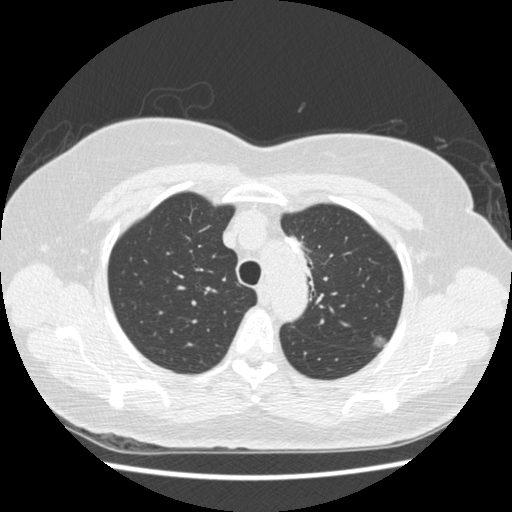
Axial chest CT slice 342 of 445 (counted from the lowest slice); tube voltage 120 kVp, convolution kernel STANDARD; slices 1.25 mm thick, image width 330 mm.
Pulmonary nodule at left=370, top=335, right=388, bottom=349 (box = the union of the readers' outlines on this slice), outlined by all four readers; longest diameter on this slice 9.2–11.3 mm across the four outlines. The readers' ratings, as ranges where they differ, for the whole nodule: texture from 1/5 (non-solid) to 4/5 across the four readers; margin from 2/5 to 5/5 (circumscribed) across the four readers; sphericity from 3/5 (ovoid) to 5/5 (round) across the four readers; calcification absent from all four readers; internal structure soft tissue, all four readers agreeing; subtlety from 3/5 to 5/5 across the four readers; malignancy likelihood from 2/5 to 5/5 across the four readers. Scale key (1–5): texture non-solid→solid, margin indistinct→circumscribed, sphericity linear→round, subtlety extremely subtle→obvious, malignancy likelihood highly unlikely→highly suspicious of cancer. Box edges are in pixels from the top-left corner of the image.